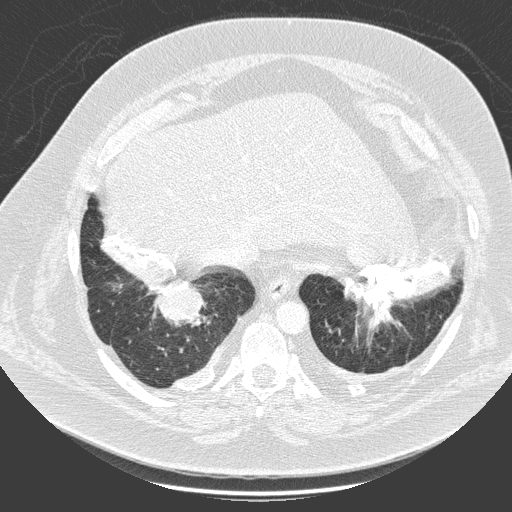
Axial chest CT slice 55 of 280 (counted from the lowest slice); tube voltage 140 kVp, convolution kernel D; slices 1.00 mm thick, image width 410 mm.
Pulmonary nodule outlined by one of the four readers; box left=155, top=286, right=205, bottom=326 (that reader's outline on this slice); longest diameter on this slice 40.2 mm. Ratings by that reader, for the whole nodule: texture 5/5 (solid); margin 4/5; sphericity 5/5 (round); calcification non-central calcification; internal structure soft tissue; subtlety 5/5; malignancy likelihood 5/5. Scale key (1–5): texture non-solid→solid, margin indistinct→circumscribed, sphericity linear→round, subtlety extremely subtle→obvious, malignancy likelihood highly unlikely→highly suspicious of cancer. Box edges are in pixels from the top-left corner of the image.